Axial chest CT slice 105 of 244 (counted from the lowest slice); tube voltage 120 kVp, convolution kernel BONE; slices 1.25 mm thick, image width 373 mm.
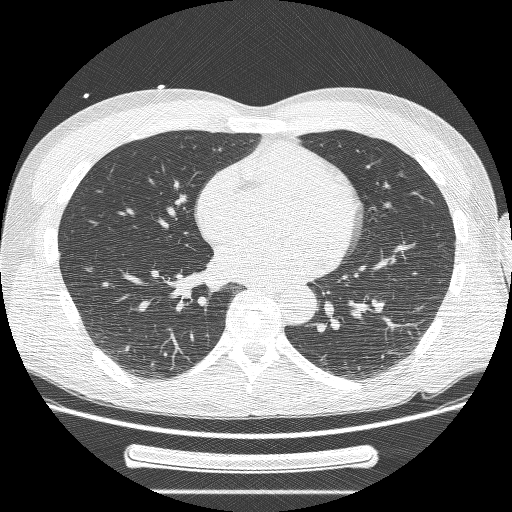
This slice carries no reader outline of a nodule 3 mm or larger.